Axial slice 133 of 253 of a chest CT (slice 1 is the lowest), reconstructed with the BONE kernel at 120 kVp; 1.25 mm slice thickness and 320 mm image width.
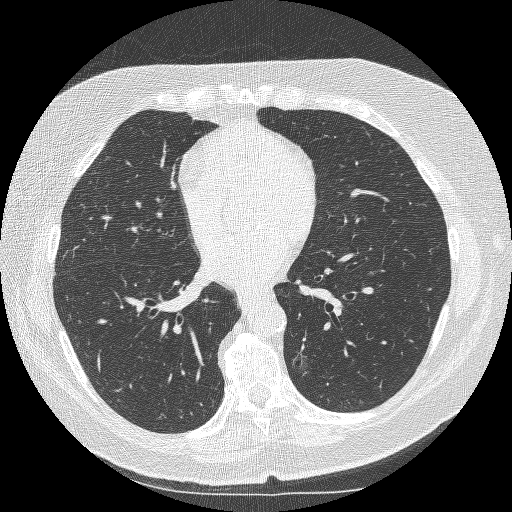
Pulmonary nodule at left=292, top=349, right=309, bottom=377 (box = the union of the readers' outlines on this slice), outlined by two of the four readers; longest diameter on this slice 14.8 mm on average over the two outlines (12.0–17.6 mm). Ratings, by the readers' most common answer with dissent counted, for the whole nodule: texture 1/5 (non-solid) from both readers; margin 1/5 (indistinct) from both readers; sphericity split among the readers: 3/5 (ovoid) (one), 5/5 (round) (one); calcification absent from both readers; internal structure soft tissue from both readers; subtlety split among the readers: 1/5 (one), 3/5 (one); malignancy likelihood split among the readers: 3/5 (one), 4/5 (one). Scale key (1–5): texture non-solid→solid, margin indistinct→circumscribed, sphericity linear→round, subtlety extremely subtle→obvious, malignancy likelihood highly unlikely→highly suspicious of cancer. Box edges are in pixels from the top-left corner of the image.